Chest CT, axial plane, 120 kVp, kernel STANDARD. Slice 68/137 from the bottom of the scan; thickness 2.50 mm; image width 380 mm.
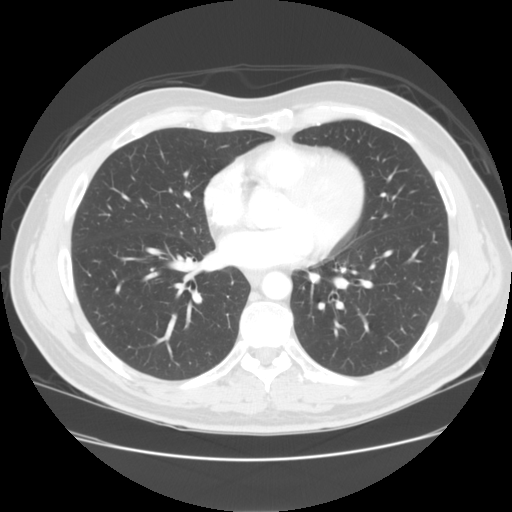
None of the four readers outlined a nodule of 3 mm or more on this slice.